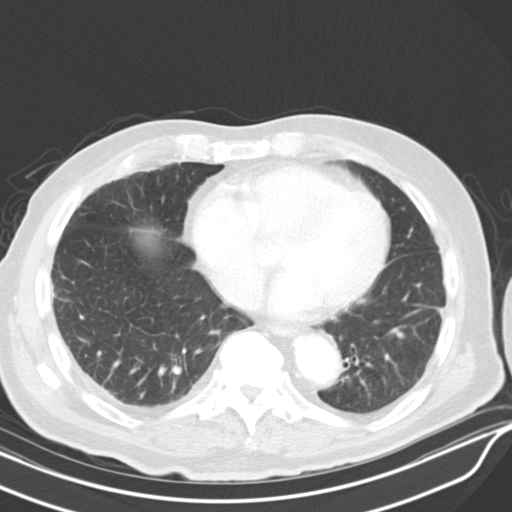
Chest CT, axial plane, 130 kVp, kernel B30s. Slice 215/319 from the bottom of the scan; thickness 4.00 mm; image width 373 mm.
Pulmonary nodule at left=347, top=379, right=353, bottom=388 (box = the one reader's outline on this slice), outlined by all four readers, one of them on this slice; longest diameter on this slice 7.2 mm. Ratings, by the readers' most common answer with dissent counted, for the whole nodule: texture split among the readers: 1/5 (non-solid) (one), 3/5 (part-solid) (one), 4/5 (one), 5/5 (solid) (one); margin split among the readers: 1/5 (indistinct) (one), 2/5 (one), 3/5 (one), 4/5 (one); sphericity split among the readers: 2/5 (two), 3/5 (ovoid) (two); calcification absent from all four readers; internal structure soft tissue from all four readers; subtlety 2/5 by two of four readers; the rest gave 1/5 (one), 5/5 (one); malignancy likelihood 3/5 by three of four readers; the rest gave 2/5 (one). Scale key (1–5): texture non-solid→solid, margin indistinct→circumscribed, sphericity linear→round, subtlety extremely subtle→obvious, malignancy likelihood highly unlikely→highly suspicious of cancer. Box edges are in pixels from the top-left corner of the image.